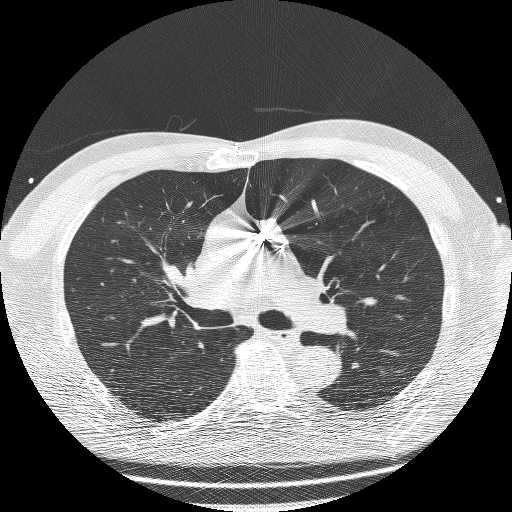
Axial chest CT slice 154 of 260 (counted from the lowest slice); tube voltage 120 kVp, convolution kernel BONE; slices 1.25 mm thick, image width 360 mm.
This slice carries no reader outline of a nodule 3 mm or larger.